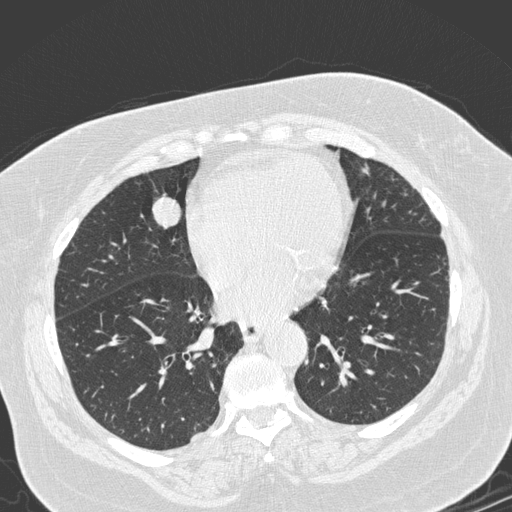
One axial slice (84 of 280, counting up from the lowest) of a chest CT acquired at 120 kVp with the D kernel; the image is 341 mm wide and the slice is 1.00 mm thick.
Pulmonary nodule, outlined by all four readers. Box on this slice left=150, top=194, right=182, bottom=229, the union of the readers' outlines on this slice; median longest diameter on this slice 22.5 mm (readers' outlines 20.4–23.3 mm). Median ratings and the readers' spread, for the whole nodule: texture 5/5 (solid), all four readers agreeing; margin 4.5/5 at the median of four readers, spread 4/5 to 5/5 (circumscribed); median sphericity 4.5/5 (readers ranged 3/5 (ovoid) to 5/5 (round)); calcification absent from all four readers; internal structure soft tissue from all four readers; subtlety 5/5, all four readers agreeing; malignancy likelihood 4.5/5 at the median of four readers, spread 2–5. Scale key (1–5): texture non-solid→solid, margin indistinct→circumscribed, sphericity linear→round, subtlety extremely subtle→obvious, malignancy likelihood highly unlikely→highly suspicious of cancer. Box edges are in pixels from the top-left corner of the image.